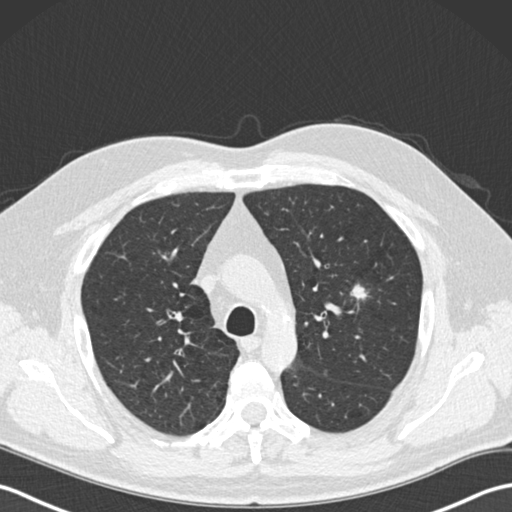
Axial slice 135 of 191 of a chest CT (slice 1 is the lowest), reconstructed with the B30f kernel at 120 kVp; 2.00 mm slice thickness and 350 mm image width.
Pulmonary nodule at left=348, top=284, right=368, bottom=300 (box = the union of the readers' outlines on this slice), outlined by all four readers; median longest diameter on this slice 12.4 mm (readers' outlines 11.9–14.3 mm). Ratings, median across the readers with their spread, for the whole nodule: texture 5/5 (solid) from all four readers; margin 4.5/5 at the median of four readers, spread 3/5 to 5/5 (circumscribed); sphericity 3.5/5 at the median of four readers, spread 3/5 (ovoid) to 4/5; calcification absent from all four readers; internal structure soft tissue from all four readers; subtlety 5/5 from all four readers; median malignancy likelihood 5/5 (readers ranged 4–5). Scale key (1–5): texture non-solid→solid, margin indistinct→circumscribed, sphericity linear→round, subtlety extremely subtle→obvious, malignancy likelihood highly unlikely→highly suspicious of cancer. Box edges are in pixels from the top-left corner of the image.